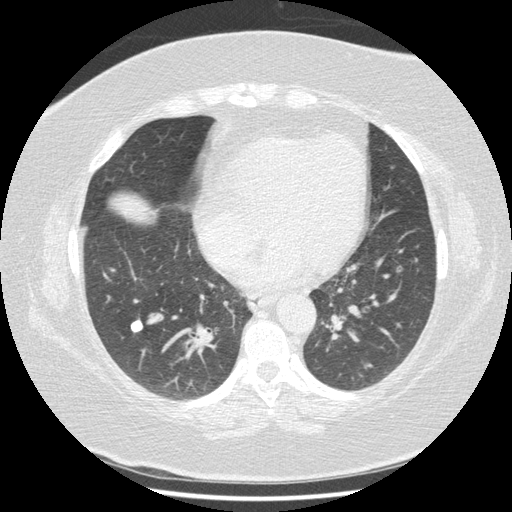
This is axial slice 177 of 417 (slice 1 is the lowest) of a chest CT; the image is 360 mm wide and the slice is 1.25 mm thick. Pulmonary nodule, outlined by all four readers. Box on this slice left=130, top=320, right=143, bottom=333, the union of the readers' outlines on this slice; the four outlines give a longest diameter on this slice between 9.4 and 10.1 mm. Ratings across the readers, for the whole nodule: texture 5/5 (solid), all four readers agreeing; margin 5/5 (circumscribed), all four readers agreeing; sphericity from 3/5 (ovoid) to 4/5 across the four readers; calcification: solid calcification (three), absent (one); internal structure soft tissue from all four readers; subtlety 5/5, all four readers agreeing; malignancy likelihood 1/5, all four readers agreeing. Scale key (1–5): texture non-solid→solid, margin indistinct→circumscribed, sphericity linear→round, subtlety extremely subtle→obvious, malignancy likelihood highly unlikely→highly suspicious of cancer. Box edges are in pixels from the top-left corner of the image.
Tube voltage 120 kVp; convolution kernel STANDARD.